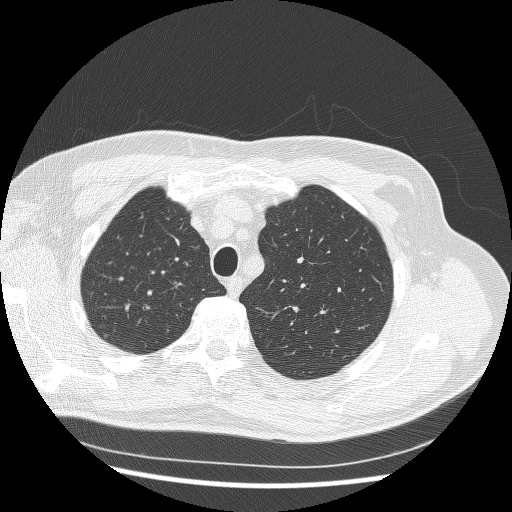
Axial chest CT slice 213 of 273 (counted from the lowest slice); tube voltage 120 kVp, convolution kernel BONE; slices 1.25 mm thick, image width 360 mm.
Pulmonary nodule outlined by one of the four readers; box left=102, top=333, right=108, bottom=338 (that reader's outline on this slice); longest diameter on this slice 5.1 mm. Ratings by that reader, for the whole nodule: texture 1/5 (non-solid); margin 1/5 (indistinct); sphericity 4/5; calcification absent; internal structure soft tissue; subtlety 2/5; malignancy likelihood 3/5. Scale key (1–5): texture non-solid→solid, margin indistinct→circumscribed, sphericity linear→round, subtlety extremely subtle→obvious, malignancy likelihood highly unlikely→highly suspicious of cancer. Box edges are in pixels from the top-left corner of the image.